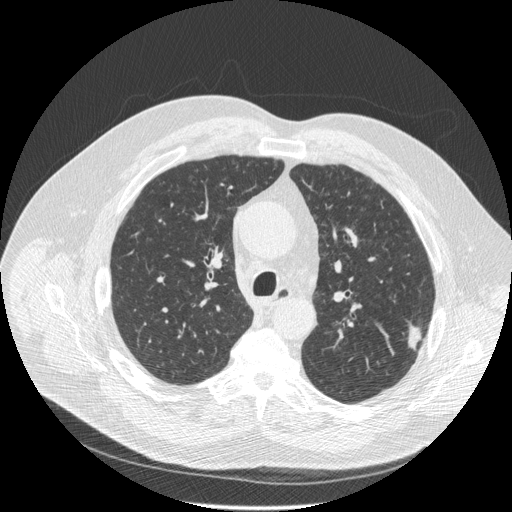
Axial chest CT slice 340 of 516 (counted from the lowest slice); tube voltage 120 kVp, convolution kernel STANDARD; slices 1.25 mm thick, image width 420 mm.
Pulmonary nodule at left=407, top=321, right=422, bottom=352 (box = the union of the readers' outlines on this slice), outlined by three of the four readers; longest diameter on this slice 21.8 mm on average over the three outlines (19.2–26.3 mm). Ratings, by the readers' most common answer with dissent counted, for the whole nodule: texture split among the readers: 3/5 (part-solid) (one), 4/5 (one), 5/5 (solid) (one); margin 3/5 by two of three readers; the rest gave 4/5 (one); sphericity 2/5 from all three readers; calcification absent, all three readers agreeing; internal structure soft tissue, all three readers agreeing; subtlety 5/5 from all three readers; malignancy likelihood 4/5 from all three readers. Scale key (1–5): texture non-solid→solid, margin indistinct→circumscribed, sphericity linear→round, subtlety extremely subtle→obvious, malignancy likelihood highly unlikely→highly suspicious of cancer. Box edges are in pixels from the top-left corner of the image.